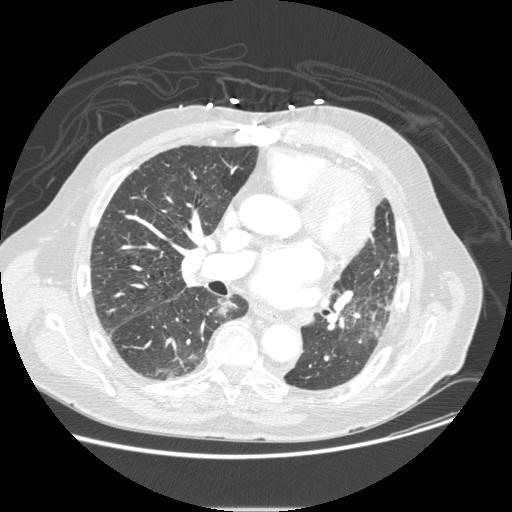
This is axial slice 138 of 232 (slice 1 is the lowest) of a chest CT; the image is 400 mm wide and the slice is 1.25 mm thick. Pulmonary nodule outlined by three of the four readers; box left=217, top=297, right=237, bottom=319 (the union of the readers' outlines on this slice); longest diameter on this slice 16.1 mm on average over the three outlines (13.4–17.6 mm). The readers' prevailing ratings and who disagreed, for the whole nodule: texture 1/5 (non-solid) by two of three readers; the rest gave 2/5 (one); most readers (two of three) put margin at 3/5, others 2/5 (one); sphericity split among the readers: 2/5 (one), 3/5 (ovoid) (one), 4/5 (one); calcification absent, all three readers agreeing; internal structure soft tissue, all three readers agreeing; subtlety 4/5 by two of three readers; the rest gave 3/5 (one); most readers (two of three) put malignancy likelihood at 4/5, others 2/5 (one). Scale key (1–5): texture non-solid→solid, margin indistinct→circumscribed, sphericity linear→round, subtlety extremely subtle→obvious, malignancy likelihood highly unlikely→highly suspicious of cancer. Box edges are in pixels from the top-left corner of the image.
Acquired at 120 kVp and reconstructed with the STANDARD kernel.